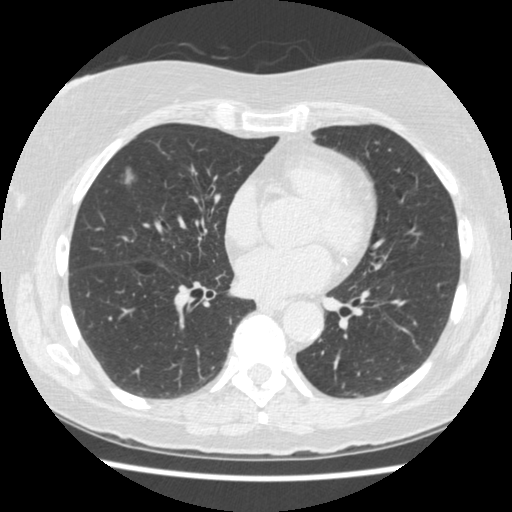
Axial slice 215 of 474 of a chest CT (slice 1 is the lowest), reconstructed with the STANDARD kernel at 120 kVp; 1.25 mm slice thickness and 320 mm image width.
Pulmonary nodule outlined by all four readers; box left=119, top=165, right=137, bottom=188 (the union of the readers' outlines on this slice); median longest diameter on this slice 11.8 mm (readers' outlines 10.7–14.7 mm). Median ratings and the readers' spread, for the whole nodule: texture 3/5 (part-solid) at the median of four readers, spread 2/5 to 3/5 (part-solid); median margin 3/5 (readers ranged 1/5 (indistinct) to 3/5); median sphericity 3.5/5 (readers ranged 2/5 to 5/5 (round)); calcification absent from all four readers; internal structure soft tissue, all four readers agreeing; subtlety 4.5/5 at the median of four readers, spread 3–5; malignancy likelihood 5/5 at the median of four readers, spread 3–5. Scale key (1–5): texture non-solid→solid, margin indistinct→circumscribed, sphericity linear→round, subtlety extremely subtle→obvious, malignancy likelihood highly unlikely→highly suspicious of cancer. Box edges are in pixels from the top-left corner of the image.